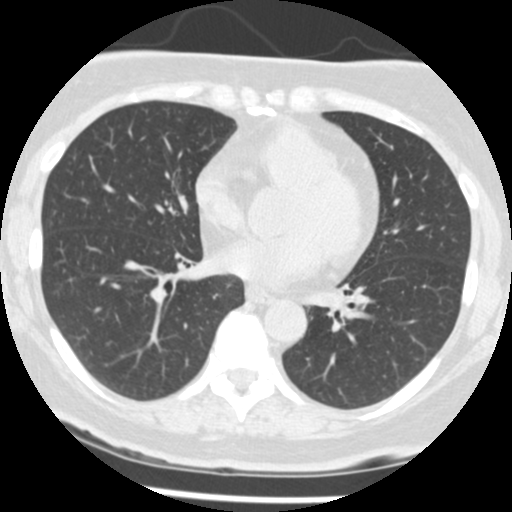
One axial slice (198 of 433, counting up from the lowest) of a chest CT acquired at 120 kVp with the STANDARD kernel; the image is 280 mm wide and the slice is 1.25 mm thick.
Pulmonary nodule at left=105, top=343, right=110, bottom=347 (box = the union of the readers' outlines on this slice), outlined by three of the four readers, two of them on this slice; longest diameter on this slice 3.0 mm on average over the two outlines (2.8–3.2 mm). Ratings, by the readers' most common answer with dissent counted, for the whole nodule: texture 5/5 (solid), all three readers agreeing; margin 5/5 (circumscribed), all three readers agreeing; sphericity 5/5 (round) from all three readers; calcification solid calcification, all three readers agreeing; internal structure soft tissue, all three readers agreeing; subtlety 5/5 from all three readers; malignancy likelihood 1/5, all three readers agreeing. Scale key (1–5): texture non-solid→solid, margin indistinct→circumscribed, sphericity linear→round, subtlety extremely subtle→obvious, malignancy likelihood highly unlikely→highly suspicious of cancer. Box edges are in pixels from the top-left corner of the image.